Axial slice 129 of 181 of a chest CT (slice 1 is the lowest), reconstructed with the B30f kernel at 120 kVp; 2.00 mm slice thickness and 340 mm image width.
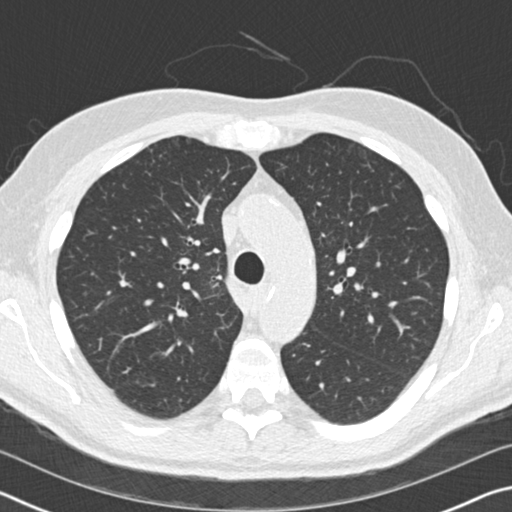
This slice carries no reader outline of a nodule 3 mm or larger.